Chest CT, axial plane, 120 kVp, kernel B30f. Slice 189/225 from the bottom of the scan; thickness 2.00 mm; image width 330 mm.
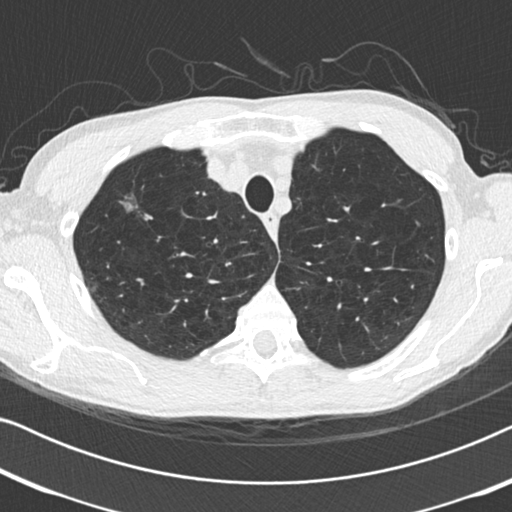
Pulmonary nodule, outlined by all four readers. Box on this slice left=123, top=201, right=134, bottom=214, the union of the readers' outlines on this slice; median longest diameter on this slice 6.8 mm (readers' outlines 5.2–9.0 mm). Median ratings and the readers' spread, for the whole nodule: median texture 4.5/5 (readers ranged 4/5 to 5/5 (solid)); margin 4/5 at the median of four readers, spread 2/5 to 4/5; median sphericity 4/5 (readers ranged 3/5 (ovoid) to 4/5); calcification absent from all four readers; internal structure soft tissue from all four readers; subtlety 5/5 from all four readers; median malignancy likelihood 4/5 (readers ranged 3–5). Scale key (1–5): texture non-solid→solid, margin indistinct→circumscribed, sphericity linear→round, subtlety extremely subtle→obvious, malignancy likelihood highly unlikely→highly suspicious of cancer. Box edges are in pixels from the top-left corner of the image.